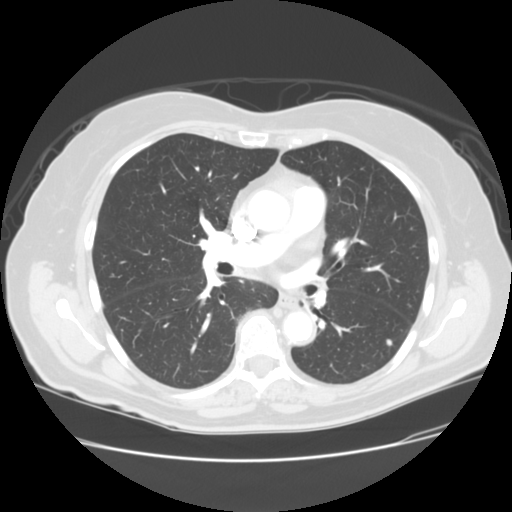
Axial slice 70 of 119 of a chest CT (slice 1 is the lowest), reconstructed with the STANDARD kernel at 120 kVp; 2.50 mm slice thickness and 360 mm image width.
Pulmonary nodule at left=385, top=338, right=393, bottom=347 (box = the union of the readers' outlines on this slice), outlined by three of the four readers; the three outlines give a longest diameter on this slice between 5.7 and 6.9 mm. Ratings across the readers, for the whole nodule: texture 5/5 (solid) from all three readers; margin from 4/5 to 5/5 (circumscribed) across the three readers; sphericity from 3/5 (ovoid) to 4/5 across the three readers; calcification absent from all three readers; internal structure soft tissue, all three readers agreeing; subtlety from 4/5 to 5/5 across the three readers; malignancy likelihood rated between 2 and 3 out of 5 by the three readers. Scale key (1–5): texture non-solid→solid, margin indistinct→circumscribed, sphericity linear→round, subtlety extremely subtle→obvious, malignancy likelihood highly unlikely→highly suspicious of cancer. Box edges are in pixels from the top-left corner of the image.